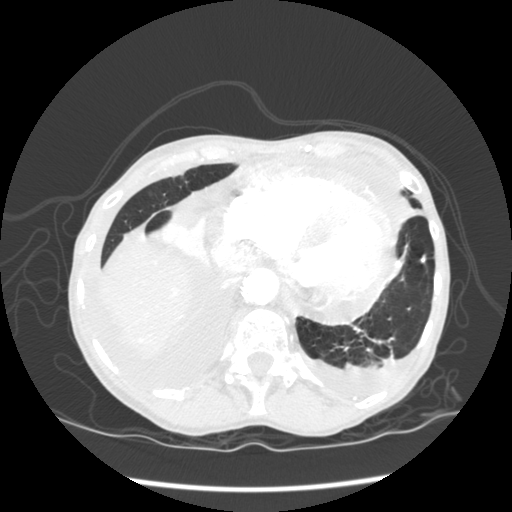
Axial chest CT slice 55 of 233 (counted from the lowest slice); tube voltage 120 kVp, convolution kernel STANDARD; slices 1.25 mm thick, image width 340 mm.
Pulmonary nodule outlined by one of the four readers; box left=420, top=255, right=426, bottom=263 (that reader's outline on this slice); longest diameter on this slice 5.7 mm. Ratings by that reader, for the whole nodule: texture 5/5 (solid); margin 5/5 (circumscribed); sphericity 5/5 (round); calcification solid calcification; internal structure soft tissue; subtlety 3/5; malignancy likelihood 1/5. Scale key (1–5): texture non-solid→solid, margin indistinct→circumscribed, sphericity linear→round, subtlety extremely subtle→obvious, malignancy likelihood highly unlikely→highly suspicious of cancer. Box edges are in pixels from the top-left corner of the image.